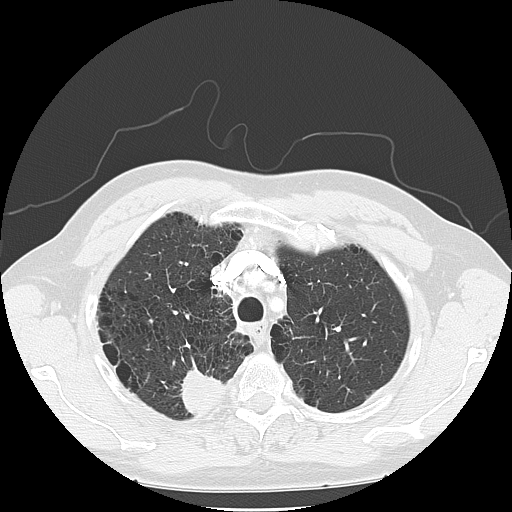
Chest CT, axial plane, 120 kVp, kernel LUNG. Slice 105/133 from the bottom of the scan; thickness 2.50 mm; image width 360 mm.
Pulmonary nodule outlined by one of the four readers; box left=181, top=370, right=226, bottom=413 (that reader's outline on this slice); longest diameter on this slice 32.8 mm. Ratings by that reader, for the whole nodule: texture 5/5 (solid); margin 3/5; sphericity 3/5 (ovoid); calcification absent; internal structure soft tissue; subtlety 5/5; malignancy likelihood 2/5. Scale key (1–5): texture non-solid→solid, margin indistinct→circumscribed, sphericity linear→round, subtlety extremely subtle→obvious, malignancy likelihood highly unlikely→highly suspicious of cancer. Box edges are in pixels from the top-left corner of the image.